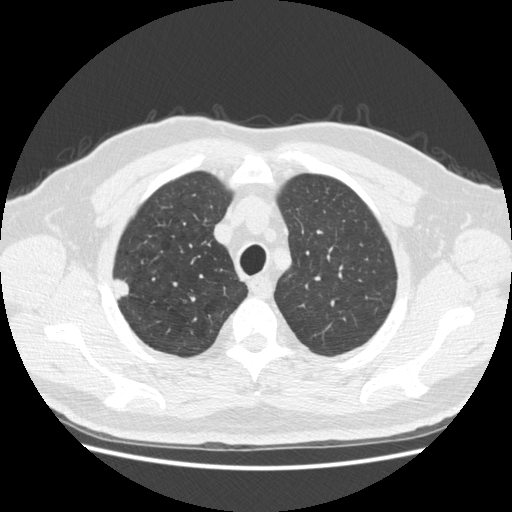
This is axial slice 377 of 465 (slice 1 is the lowest) of a chest CT; the image is 360 mm wide and the slice is 1.25 mm thick. Pulmonary nodule, outlined by all four readers. Box on this slice left=113, top=278, right=130, bottom=302, the union of the readers' outlines on this slice; longest diameter on this slice 13.1–17.0 mm across the four outlines. Ratings across the readers, for the whole nodule: texture 5/5 (solid), all four readers agreeing; margin from 4/5 to 5/5 (circumscribed) across the four readers; sphericity from 3/5 (ovoid) to 5/5 (round) across the four readers; calcification absent, all four readers agreeing; internal structure soft tissue from all four readers; subtlety rated between 4 and 5 out of 5 by the four readers; malignancy likelihood 2–5/5 (the readers disagree). Scale key (1–5): texture non-solid→solid, margin indistinct→circumscribed, sphericity linear→round, subtlety extremely subtle→obvious, malignancy likelihood highly unlikely→highly suspicious of cancer. Box edges are in pixels from the top-left corner of the image.
Scan settings: 120 kVp, STANDARD reconstruction kernel.